Axial chest CT slice 213 of 261 (counted from the lowest slice); tube voltage 120 kVp, convolution kernel STANDARD; slices 1.25 mm thick, image width 350 mm.
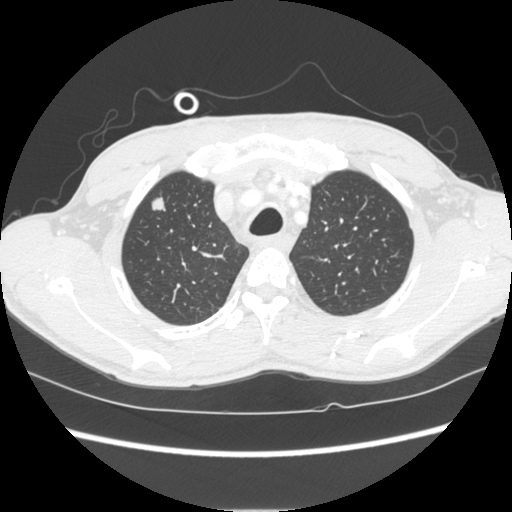
Pulmonary nodule outlined by all four readers; box left=151, top=197, right=166, bottom=211 (the union of the readers' outlines on this slice); the four outlines give a longest diameter on this slice between 10.8 and 11.8 mm. The readers' ratings, as ranges where they differ, for the whole nodule: texture 5/5 (solid) from all four readers; margin 5/5 (circumscribed) from all four readers; sphericity from 4/5 to 5/5 (round) across the four readers; calcification absent from all four readers; internal structure soft tissue, all four readers agreeing; subtlety 3–5/5 (the readers disagree); malignancy likelihood from 2/5 to 5/5 across the four readers. Scale key (1–5): texture non-solid→solid, margin indistinct→circumscribed, sphericity linear→round, subtlety extremely subtle→obvious, malignancy likelihood highly unlikely→highly suspicious of cancer. Box edges are in pixels from the top-left corner of the image.